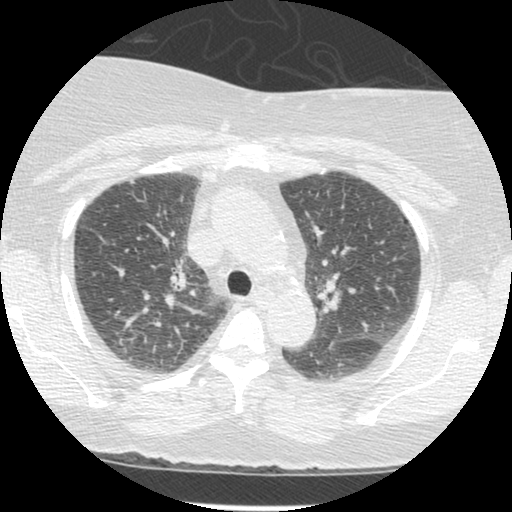
Axial chest CT slice 261 of 381 (counted from the lowest slice); 1.25 mm thick, image width 320 mm. Pulmonary nodule at left=130, top=180, right=135, bottom=184 (box = that reader's outline on this slice), outlined by one of the four readers; longest diameter on this slice 3.6 mm. That reader's ratings, for the whole nodule: texture 5/5 (solid); margin 5/5 (circumscribed); sphericity 3/5 (ovoid); calcification absent; internal structure soft tissue; subtlety 4/5; malignancy likelihood 3/5. Scale key (1–5): texture non-solid→solid, margin indistinct→circumscribed, sphericity linear→round, subtlety extremely subtle→obvious, malignancy likelihood highly unlikely→highly suspicious of cancer. Box edges are in pixels from the top-left corner of the image.
Acquired at 120 kVp and reconstructed with the STANDARD kernel.